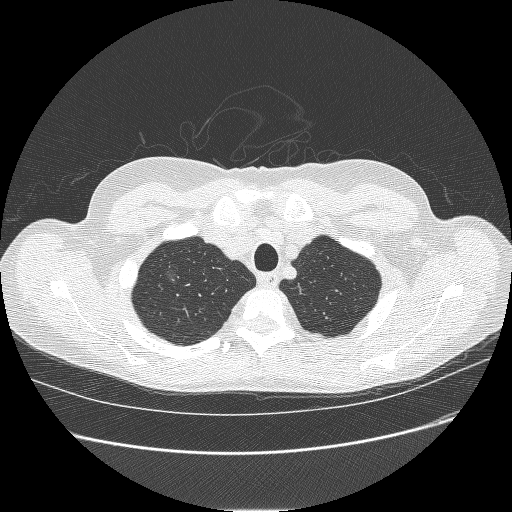
One axial slice (215 of 238, counting up from the lowest) of a chest CT acquired at 120 kVp with the BONE kernel; the image is 360 mm wide and the slice is 1.25 mm thick.
Pulmonary nodule outlined by two of the four readers; box left=163, top=270, right=177, bottom=285 (the union of the readers' outlines on this slice); longest diameter on this slice 9.5 mm on average over the two outlines (7.3–11.7 mm). The readers' prevailing ratings and who disagreed, for the whole nodule: texture 1/5 (non-solid), both readers agreeing; margin 1/5 (indistinct), both readers agreeing; sphericity 4/5 from both readers; calcification absent from both readers; internal structure soft tissue, both readers agreeing; subtlety 1/5 from both readers; malignancy likelihood 3/5, both readers agreeing. Scale key (1–5): texture non-solid→solid, margin indistinct→circumscribed, sphericity linear→round, subtlety extremely subtle→obvious, malignancy likelihood highly unlikely→highly suspicious of cancer. Box edges are in pixels from the top-left corner of the image.